Chest CT, axial plane, 120 kVp, kernel C. Slice 99/392 from the bottom of the scan; thickness 1.50 mm; image width 327 mm.
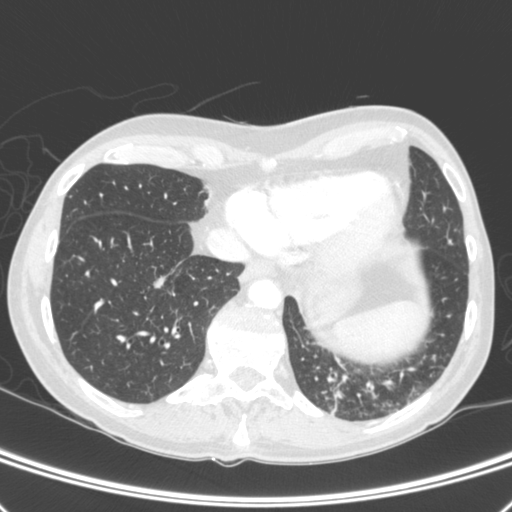
Pulmonary nodule at left=153, top=275, right=166, bottom=288 (box = the union of the readers' outlines on this slice), outlined by three of the four readers; median longest diameter on this slice 8.2 mm (readers' outlines 8.2–10.0 mm). Median ratings and the readers' spread, for the whole nodule: texture 5/5 (solid) from all three readers; margin 5/5 (circumscribed) at the median of three readers, spread 3/5 to 5/5 (circumscribed); sphericity 3/5 (ovoid) from all three readers; calcification absent, all three readers agreeing; internal structure soft tissue from all three readers; median subtlety 4/5 (readers ranged 4–5); malignancy likelihood 2/5 at the median of three readers, spread 2–4. Scale key (1–5): texture non-solid→solid, margin indistinct→circumscribed, sphericity linear→round, subtlety extremely subtle→obvious, malignancy likelihood highly unlikely→highly suspicious of cancer. Box edges are in pixels from the top-left corner of the image.